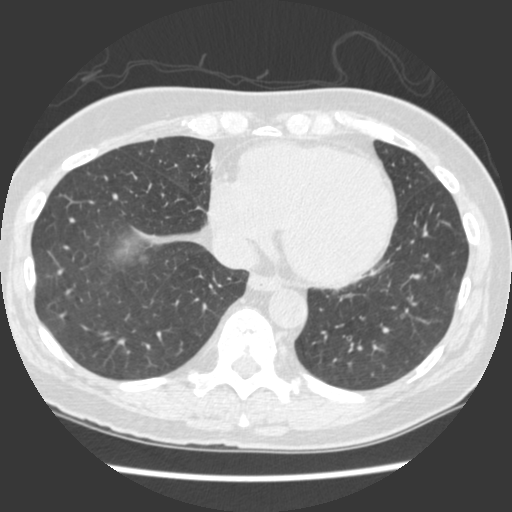
Chest CT, axial plane, 120 kVp, kernel STANDARD. Slice 101/429 from the bottom of the scan; thickness 1.25 mm; image width 300 mm.
Pulmonary nodule outlined by one of the four readers; box left=140, top=256, right=149, bottom=262 (that reader's outline on this slice); longest diameter on this slice 6.3 mm. Ratings by that reader, for the whole nodule: texture 4/5; margin 3/5; sphericity 5/5 (round); calcification absent; internal structure soft tissue; subtlety 3/5; malignancy likelihood 3/5. Scale key (1–5): texture non-solid→solid, margin indistinct→circumscribed, sphericity linear→round, subtlety extremely subtle→obvious, malignancy likelihood highly unlikely→highly suspicious of cancer. Box edges are in pixels from the top-left corner of the image.